Axial chest CT slice 192 of 238 (counted from the lowest slice); tube voltage 120 kVp, convolution kernel BONE; slices 1.25 mm thick, image width 360 mm.
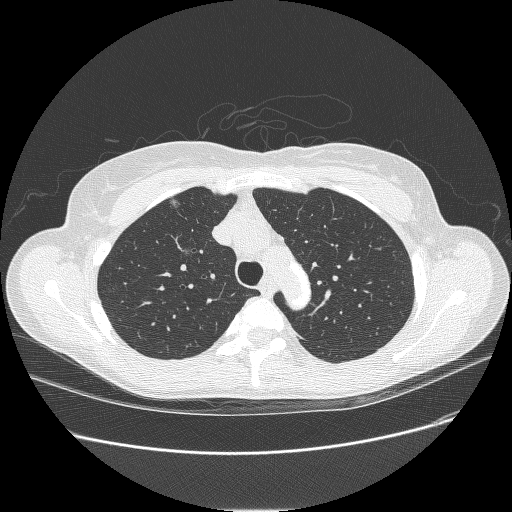
Two pulmonary nodules on this slice, listed from the image's left to its right. (1) Pulmonary nodule at left=168, top=198, right=181, bottom=209 (box = the union of the readers' outlines on this slice), outlined by all four readers; longest diameter on this slice 8.5 mm on average over the four outlines (7.2–9.1 mm). Ratings, by the readers' most common answer with dissent counted, for the whole nodule: most readers (three of four) put texture at 1/5 (non-solid), others 3/5 (part-solid) (one); margin 1/5 (indistinct) by three of four readers; the rest gave 5/5 (circumscribed) (one); sphericity 4/5 by two of four readers; the rest gave 3/5 (ovoid) (one), 5/5 (round) (one); calcification absent from all four readers; internal structure soft tissue, all four readers agreeing; subtlety 4/5 by two of four readers; the rest gave 2/5 (one), 3/5 (one); malignancy likelihood 4/5 by two of four readers; the rest gave 2/5 (one), 3/5 (one). (2) Pulmonary nodule, outlined by all four readers, two of them on this slice. Box on this slice left=184, top=248, right=191, bottom=255, the union of the readers' outlines on this slice; longest diameter on this slice 5.1–5.7 mm across the two outlines. Ratings across the readers, for the whole nodule: texture from 1/5 (non-solid) to 3/5 (part-solid) across the four readers; margin from 1/5 (indistinct) to 5/5 (circumscribed) across the four readers; sphericity from 3/5 (ovoid) to 5/5 (round) across the four readers; calcification absent, all four readers agreeing; internal structure soft tissue, all four readers agreeing; subtlety from 2/5 to 4/5 across the four readers; malignancy likelihood rated between 2 and 4 out of 5 by the four readers. Scale key (1–5): texture non-solid→solid, margin indistinct→circumscribed, sphericity linear→round, subtlety extremely subtle→obvious, malignancy likelihood highly unlikely→highly suspicious of cancer. Box edges are in pixels from the top-left corner of the image.